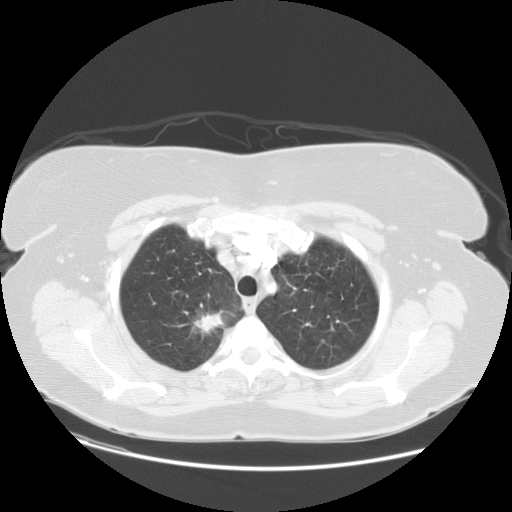
This is axial slice 108 of 133 (slice 1 is the lowest) of a chest CT; the image is 400 mm wide and the slice is 2.50 mm thick. Pulmonary nodule at left=192, top=307, right=223, bottom=334 (box = the union of the readers' outlines on this slice), outlined by all four readers; longest diameter on this slice 23.1 mm on average over the four outlines (21.3–25.5 mm). The readers' prevailing ratings and who disagreed, for the whole nodule: texture 5/5 (solid) by two of four readers; the rest gave 3/5 (part-solid) (one), 4/5 (one); most readers (three of four) put margin at 3/5, others 1/5 (indistinct) (one); sphericity 3/5 (ovoid) by two of four readers; the rest gave 2/5 (one), 4/5 (one); calcification absent from all four readers; internal structure soft tissue from all four readers; subtlety 5/5 from all four readers; most readers (three of four) put malignancy likelihood at 5/5, others 3/5 (one). Scale key (1–5): texture non-solid→solid, margin indistinct→circumscribed, sphericity linear→round, subtlety extremely subtle→obvious, malignancy likelihood highly unlikely→highly suspicious of cancer. Box edges are in pixels from the top-left corner of the image.
Scan settings: 120 kVp, STANDARD reconstruction kernel.